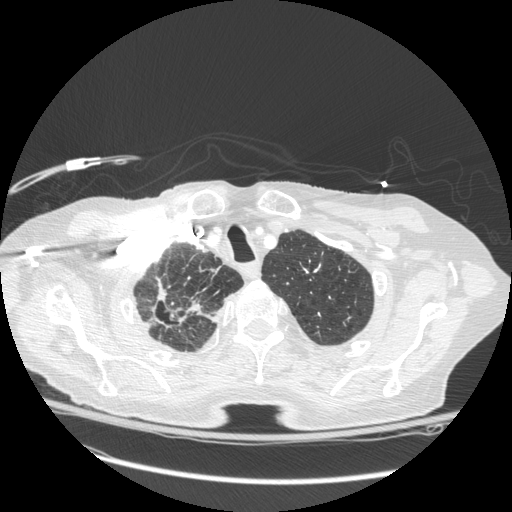
Axial slice 235 of 272 of a chest CT (slice 1 is the lowest), reconstructed with the STANDARD kernel at 120 kVp; 1.25 mm slice thickness and 380 mm image width.
Pulmonary nodule at left=152, top=284, right=216, bottom=328 (box = the one reader's outline on this slice), outlined by all four readers, one of them on this slice; longest diameter on this slice 49.5 mm. Ratings across the readers, for the whole nodule: texture 5/5 (solid) from all four readers; margin from 3/5 to 5/5 (circumscribed) across the four readers; sphericity from 3/5 (ovoid) to 4/5 across the four readers; calcification absent, all four readers agreeing; internal structure soft tissue from all four readers; subtlety 5/5 from all four readers; malignancy likelihood rated between 4 and 5 out of 5 by the four readers. Scale key (1–5): texture non-solid→solid, margin indistinct→circumscribed, sphericity linear→round, subtlety extremely subtle→obvious, malignancy likelihood highly unlikely→highly suspicious of cancer. Box edges are in pixels from the top-left corner of the image.